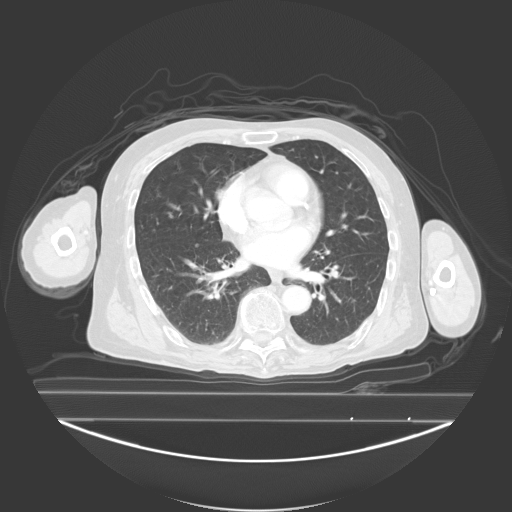
Axial chest CT slice 111 of 278 (counted from the lowest slice); 3.00 mm thick, image width 500 mm. Pulmonary nodule, outlined by three of the four readers. Box on this slice left=195, top=243, right=199, bottom=248, the union of the readers' outlines on this slice; median longest diameter on this slice 4.9 mm (readers' outlines 3.5–5.3 mm). Median ratings and the readers' spread, for the whole nodule: texture 3/5 (part-solid) at the median of three readers, spread 1/5 (non-solid) to 5/5 (solid); median margin 4/5 (readers ranged 3/5 to 5/5 (circumscribed)); sphericity 5/5 (round), all three readers agreeing; calcification absent, all three readers agreeing; internal structure soft tissue, all three readers agreeing; median subtlety 3/5 (readers ranged 2–4); malignancy likelihood 2/5 at the median of three readers, spread 2–3. Scale key (1–5): texture non-solid→solid, margin indistinct→circumscribed, sphericity linear→round, subtlety extremely subtle→obvious, malignancy likelihood highly unlikely→highly suspicious of cancer. Box edges are in pixels from the top-left corner of the image.
Acquired at 130 kVp and reconstructed with the B40s kernel.